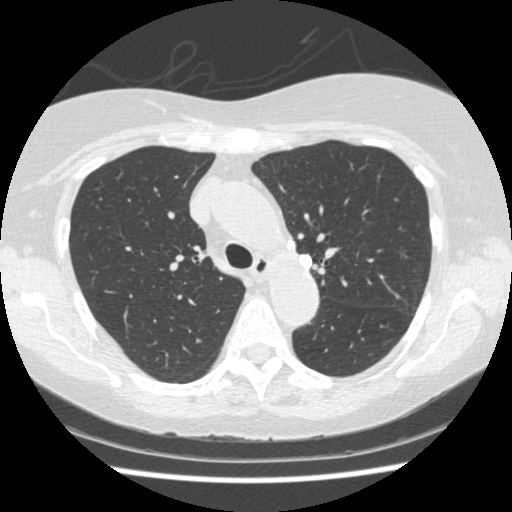
One axial slice (307 of 458, counting up from the lowest) of a chest CT acquired at 120 kVp with the STANDARD kernel; the image is 320 mm wide and the slice is 1.25 mm thick.
Three pulmonary nodules are outlined on this slice; from the image's left to its right: (1) Pulmonary nodule, outlined by one of the four readers. Box on this slice left=287, top=239, right=296, bottom=250, that reader's outline on this slice; longest diameter on this slice 7.6 mm. That reader's ratings, for the whole nodule: texture 5/5 (solid); margin 5/5 (circumscribed); sphericity 4/5; calcification solid calcification; internal structure soft tissue; subtlety 4/5; malignancy likelihood 1/5. (2) Pulmonary nodule outlined by one of the four readers; box left=299, top=254, right=312, bottom=270 (that reader's outline on this slice); longest diameter on this slice 11.2 mm. That reader's ratings, for the whole nodule: texture 5/5 (solid); margin 5/5 (circumscribed); sphericity 5/5 (round); calcification solid calcification; internal structure soft tissue; subtlety 4/5; malignancy likelihood 1/5. (3) Pulmonary nodule at left=395, top=294, right=400, bottom=299 (box = the union of the readers' outlines on this slice), outlined by all four readers, two of them on this slice; median longest diameter on this slice 3.6 mm (readers' outlines 3.6 mm). Ratings, median across the readers with their spread, for the whole nodule: median texture 5/5 (solid) (readers ranged 4/5 to 5/5 (solid)); median margin 5/5 (circumscribed) (readers ranged 4/5 to 5/5 (circumscribed)); median sphericity 3.5/5 (readers ranged 3/5 (ovoid) to 4/5); calcification: solid calcification (two), central calcification (one), absent (one); internal structure soft tissue from all four readers; median subtlety 4.5/5 (readers ranged 4–5); median malignancy likelihood 1/5 (readers ranged 1–3). Scale key (1–5): texture non-solid→solid, margin indistinct→circumscribed, sphericity linear→round, subtlety extremely subtle→obvious, malignancy likelihood highly unlikely→highly suspicious of cancer. Box edges are in pixels from the top-left corner of the image.